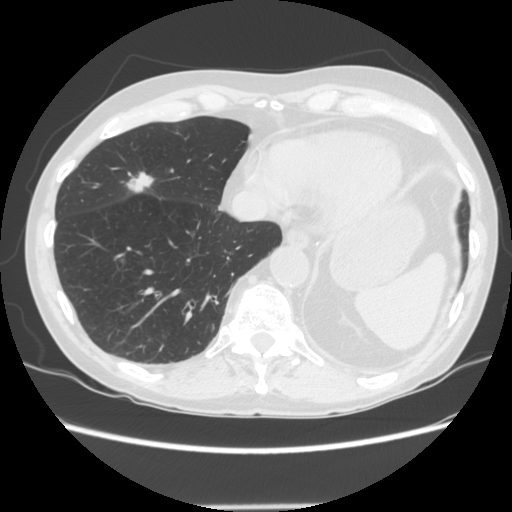
Axial chest CT slice 46 of 143 (counted from the lowest slice); 2.50 mm thick, image width 360 mm. Pulmonary nodule, outlined by all four readers. Box on this slice left=124, top=171, right=154, bottom=194, the union of the readers' outlines on this slice; median longest diameter on this slice 20.8 mm (readers' outlines 20.1–22.0 mm). Median ratings and the readers' spread, for the whole nodule: median texture 5/5 (solid) (readers ranged 4/5 to 5/5 (solid)); median margin 4/5 (readers ranged 4/5 to 5/5 (circumscribed)); median sphericity 3.5/5 (readers ranged 2/5 to 5/5 (round)); calcification absent, all four readers agreeing; internal structure soft tissue, all four readers agreeing; subtlety 5/5 from all four readers; malignancy likelihood 5/5 at the median of four readers, spread 4–5. Scale key (1–5): texture non-solid→solid, margin indistinct→circumscribed, sphericity linear→round, subtlety extremely subtle→obvious, malignancy likelihood highly unlikely→highly suspicious of cancer. Box edges are in pixels from the top-left corner of the image.
Scan settings: 120 kVp, STANDARD reconstruction kernel.